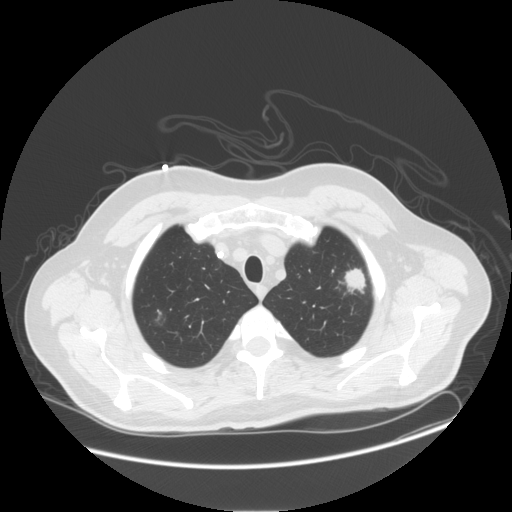
This is axial slice 121 of 143 (slice 1 is the lowest) of a chest CT; the image is 440 mm wide and the slice is 2.50 mm thick. Pulmonary nodule at left=344, top=268, right=366, bottom=294 (box = the union of the readers' outlines on this slice), outlined by all four readers; longest diameter on this slice 24.0 mm on average over the four outlines (23.2–24.6 mm). Ratings, by the readers' most common answer with dissent counted, for the whole nodule: most readers (three of four) put texture at 5/5 (solid), others 4/5 (one); margin split among the readers: 4/5 (two), 5/5 (circumscribed) (two); sphericity 5/5 (round) by three of four readers; the rest gave 3/5 (ovoid) (one); calcification absent from all four readers; internal structure soft tissue, all four readers agreeing; most readers (three of four) put subtlety at 5/5, others 3/5 (one); most readers (three of four) put malignancy likelihood at 5/5, others 2/5 (one). Scale key (1–5): texture non-solid→solid, margin indistinct→circumscribed, sphericity linear→round, subtlety extremely subtle→obvious, malignancy likelihood highly unlikely→highly suspicious of cancer. Box edges are in pixels from the top-left corner of the image.
Acquired at 120 kVp and reconstructed with the STANDARD kernel.